Axial slice 113 of 257 of a chest CT (slice 1 is the lowest), reconstructed with the BONE kernel at 120 kVp; 1.25 mm slice thickness and 295 mm image width.
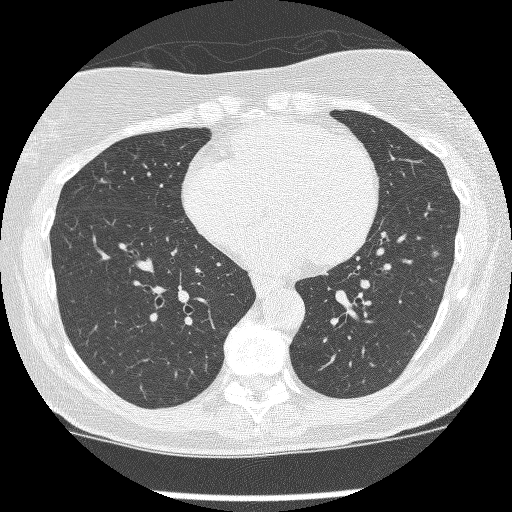
Pulmonary nodule, outlined by three of the four readers. Box on this slice left=431, top=250, right=440, bottom=258, the union of the readers' outlines on this slice; median longest diameter on this slice 5.4 mm (readers' outlines 4.5–5.7 mm). Ratings, median across the readers with their spread, for the whole nodule: texture 2/5 at the median of three readers, spread 1/5 (non-solid) to 5/5 (solid); margin 2/5 at the median of three readers, spread 1/5 (indistinct) to 4/5; sphericity 3/5 (ovoid) at the median of three readers, spread 2/5 to 3/5 (ovoid); calcification absent from all three readers; internal structure soft tissue, all three readers agreeing; subtlety 3/5 at the median of three readers, spread 1–5; median malignancy likelihood 3/5 (readers ranged 3–4). Scale key (1–5): texture non-solid→solid, margin indistinct→circumscribed, sphericity linear→round, subtlety extremely subtle→obvious, malignancy likelihood highly unlikely→highly suspicious of cancer. Box edges are in pixels from the top-left corner of the image.